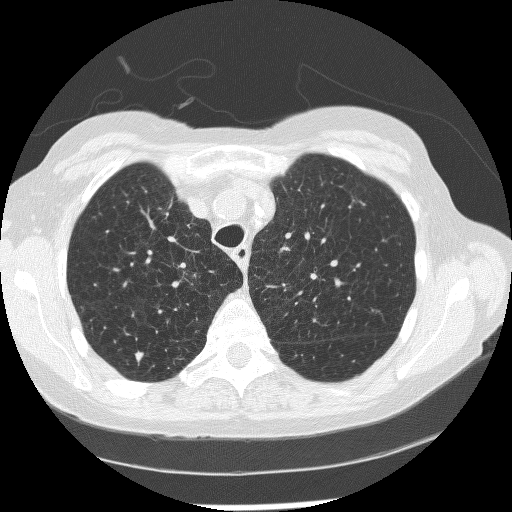
Axial slice 213 of 267 of a chest CT (slice 1 is the lowest), reconstructed with the BONE kernel at 120 kVp; 1.25 mm slice thickness and 305 mm image width.
Pulmonary nodule, outlined by all four readers. Box on this slice left=134, top=351, right=144, bottom=363, the union of the readers' outlines on this slice; longest diameter on this slice 6.7 mm on average over the four outlines (5.6–7.4 mm). The readers' prevailing ratings and who disagreed, for the whole nodule: texture 5/5 (solid) by three of four readers; the rest gave 4/5 (one); most readers (three of four) put margin at 4/5, others 3/5 (one); most readers (three of four) put sphericity at 3/5 (ovoid), others 2/5 (one); calcification absent, all four readers agreeing; internal structure soft tissue, all four readers agreeing; subtlety 5/5 by two of four readers; the rest gave 3/5 (one), 4/5 (one); malignancy likelihood 3/5 by three of four readers; the rest gave 4/5 (one). Scale key (1–5): texture non-solid→solid, margin indistinct→circumscribed, sphericity linear→round, subtlety extremely subtle→obvious, malignancy likelihood highly unlikely→highly suspicious of cancer. Box edges are in pixels from the top-left corner of the image.